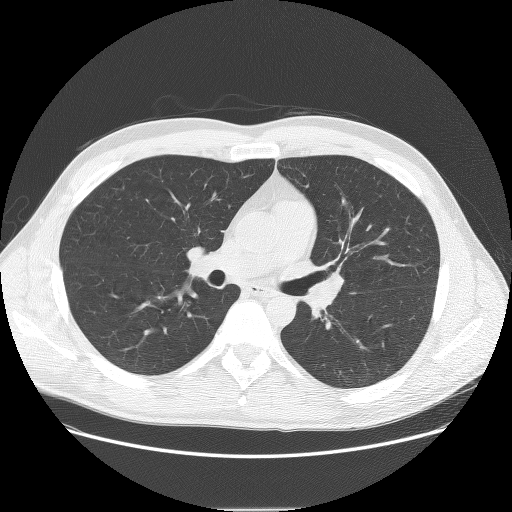
Chest CT, axial plane, 140 kVp, kernel BONE. Slice 67/121 from the bottom of the scan; thickness 2.50 mm; image width 390 mm.
The readers outlined no nodule of 3 mm or more on this slice.